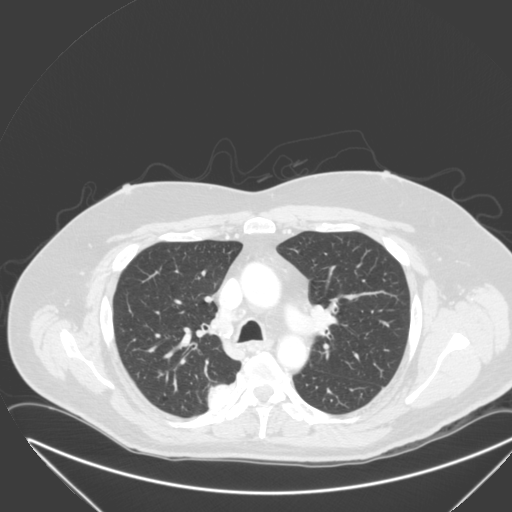
One axial slice (214 of 315, counting up from the lowest) of a chest CT acquired at 120 kVp with the B kernel; the image is 425 mm wide and the slice is 2.00 mm thick.
Pulmonary nodule outlined by one of the four readers; box left=209, top=385, right=230, bottom=408 (that reader's outline on this slice); longest diameter on this slice 23.3 mm. That reader's ratings, for the whole nodule: texture 5/5 (solid); margin 4/5; sphericity 2/5; calcification absent; internal structure soft tissue; subtlety 5/5; malignancy likelihood 4/5. Scale key (1–5): texture non-solid→solid, margin indistinct→circumscribed, sphericity linear→round, subtlety extremely subtle→obvious, malignancy likelihood highly unlikely→highly suspicious of cancer. Box edges are in pixels from the top-left corner of the image.